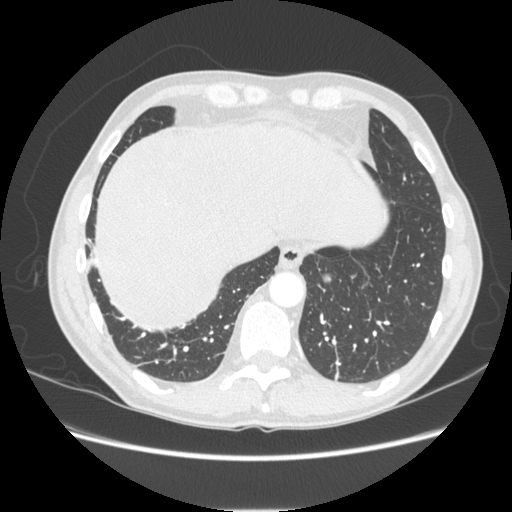
Axial slice 59 of 253 of a chest CT (slice 1 is the lowest), reconstructed with the STANDARD kernel at 120 kVp; 1.25 mm slice thickness and 380 mm image width.
Pulmonary nodule outlined by all four readers; box left=321, top=273, right=331, bottom=283 (the union of the readers' outlines on this slice); longest diameter on this slice 6.3–8.7 mm across the four outlines. Ratings across the readers, for the whole nodule: texture 5/5 (solid), all four readers agreeing; margin 5/5 (circumscribed) from all four readers; sphericity from 3/5 (ovoid) to 5/5 (round) across the four readers; calcification absent, all four readers agreeing; internal structure soft tissue, all four readers agreeing; subtlety 5/5 from all four readers; malignancy likelihood from 3/5 to 5/5 across the four readers. Scale key (1–5): texture non-solid→solid, margin indistinct→circumscribed, sphericity linear→round, subtlety extremely subtle→obvious, malignancy likelihood highly unlikely→highly suspicious of cancer. Box edges are in pixels from the top-left corner of the image.